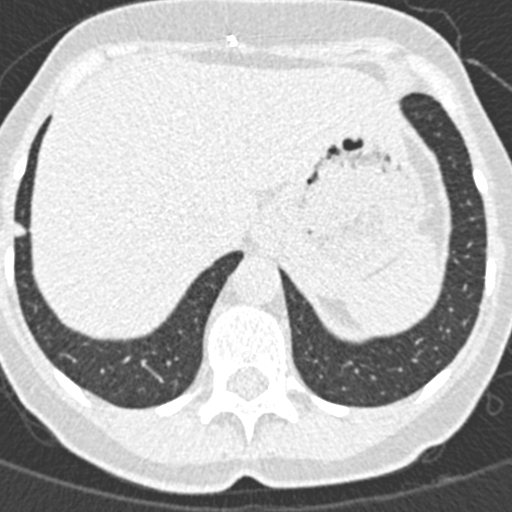
Slice 55/376 of a chest CT, counting up from the lowest; image width 236 mm, slice thickness 0.75 mm. Pulmonary nodule, outlined by all four readers. Box on this slice left=12, top=221, right=27, bottom=237, the union of the readers' outlines on this slice; longest diameter on this slice 7.6–8.6 mm across the four outlines. Ratings across the readers, for the whole nodule: texture from 4/5 to 5/5 (solid) across the four readers; margin from 4/5 to 5/5 (circumscribed) across the four readers; sphericity from 3/5 (ovoid) to 4/5 across the four readers; calcification absent, all four readers agreeing; internal structure soft tissue, all four readers agreeing; subtlety from 3/5 to 5/5 across the four readers; malignancy likelihood 2–4/5 (the readers disagree). Scale key (1–5): texture non-solid→solid, margin indistinct→circumscribed, sphericity linear→round, subtlety extremely subtle→obvious, malignancy likelihood highly unlikely→highly suspicious of cancer. Box edges are in pixels from the top-left corner of the image.
Scan settings: 120 kVp, B30f reconstruction kernel.